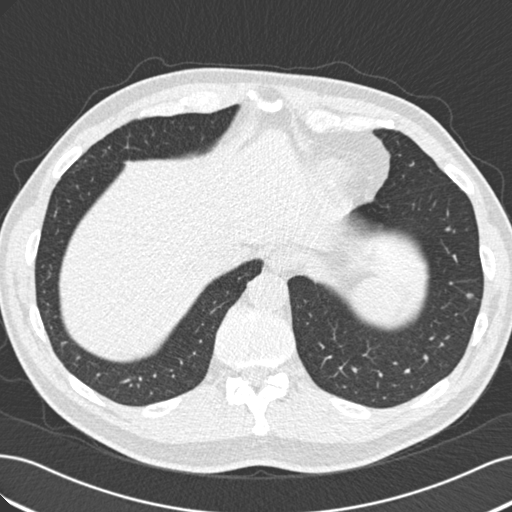
Axial chest CT slice 63 of 219 (counted from the lowest slice); 2.00 mm thick, image width 360 mm. Pulmonary nodule at left=466, top=293, right=474, bottom=299 (box = the union of the readers' outlines on this slice), outlined by two of the four readers; median longest diameter on this slice 5.3 mm (readers' outlines 4.5–6.0 mm). Ratings, median across the readers with their spread, for the whole nodule: texture 5/5 (solid) from both readers; margin 5/5 (circumscribed), both readers agreeing; sphericity 4.5/5 at the median of two readers, spread 4/5 to 5/5 (round); calcification absent, both readers agreeing; internal structure soft tissue from both readers; median subtlety 4.5/5 (readers ranged 4–5); malignancy likelihood 2.5/5 at the median of two readers, spread 2–3. Scale key (1–5): texture non-solid→solid, margin indistinct→circumscribed, sphericity linear→round, subtlety extremely subtle→obvious, malignancy likelihood highly unlikely→highly suspicious of cancer. Box edges are in pixels from the top-left corner of the image.
Scan settings: 120 kVp, B30f reconstruction kernel.